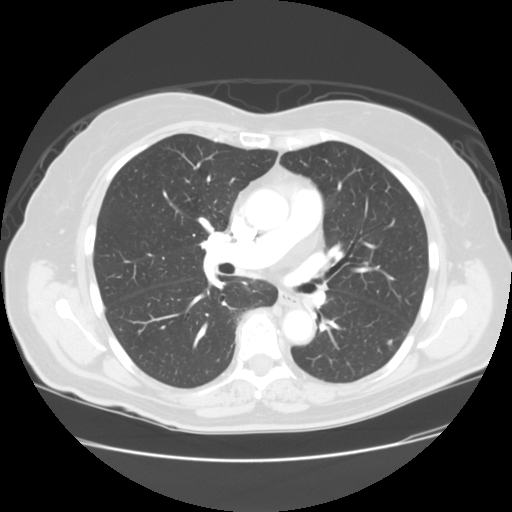
Chest CT, axial plane, 120 kVp, kernel STANDARD. Slice 71/119 from the bottom of the scan; thickness 2.50 mm; image width 360 mm.
Pulmonary nodule at left=386, top=339, right=394, bottom=346 (box = the union of the readers' outlines on this slice), outlined by three of the four readers; longest diameter on this slice 5.2 mm on average over the three outlines (4.1–6.0 mm). The readers' prevailing ratings and who disagreed, for the whole nodule: texture 5/5 (solid), all three readers agreeing; margin 5/5 (circumscribed) by two of three readers; the rest gave 4/5 (one); sphericity 4/5 by two of three readers; the rest gave 3/5 (ovoid) (one); calcification absent, all three readers agreeing; internal structure soft tissue, all three readers agreeing; subtlety 4/5 by two of three readers; the rest gave 5/5 (one); malignancy likelihood 3/5 by two of three readers; the rest gave 2/5 (one). Scale key (1–5): texture non-solid→solid, margin indistinct→circumscribed, sphericity linear→round, subtlety extremely subtle→obvious, malignancy likelihood highly unlikely→highly suspicious of cancer. Box edges are in pixels from the top-left corner of the image.